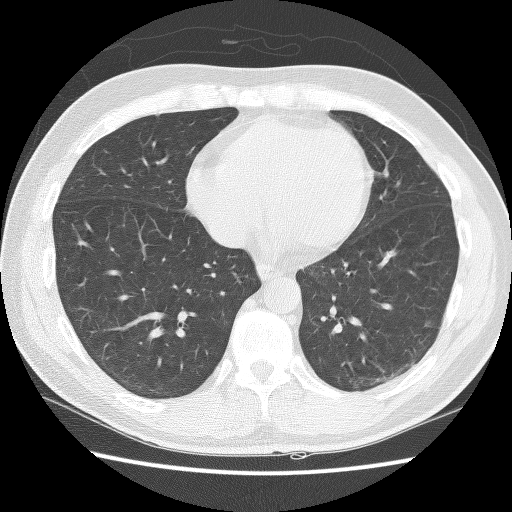
Chest CT, axial plane, 140 kVp, kernel BONE. Slice 49/127 from the bottom of the scan; thickness 2.50 mm; image width 340 mm.
Pulmonary nodule at left=426, top=320, right=434, bottom=326 (box = the union of the readers' outlines on this slice), outlined by all four readers, two of them on this slice; longest diameter on this slice 5.4 mm on average over the two outlines (4.8–5.9 mm). The readers' prevailing ratings and who disagreed, for the whole nodule: texture split among the readers: 4/5 (two), 5/5 (solid) (two); margin split among the readers: 4/5 (two), 5/5 (circumscribed) (two); sphericity 4/5 from all four readers; calcification absent, all four readers agreeing; internal structure soft tissue from all four readers; most readers (three of four) put subtlety at 5/5, others 4/5 (one); most readers (three of four) put malignancy likelihood at 3/5, others 4/5 (one). Scale key (1–5): texture non-solid→solid, margin indistinct→circumscribed, sphericity linear→round, subtlety extremely subtle→obvious, malignancy likelihood highly unlikely→highly suspicious of cancer. Box edges are in pixels from the top-left corner of the image.